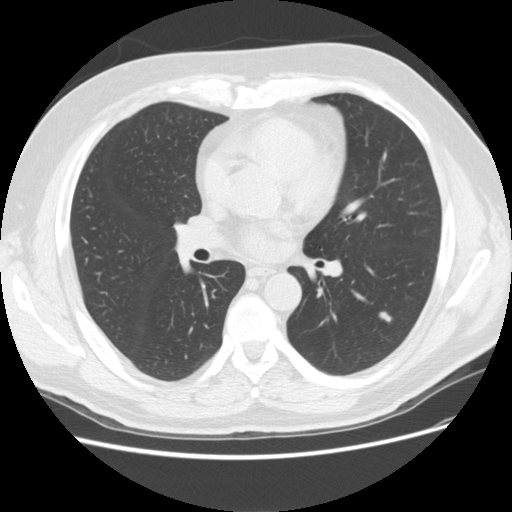
Slice 82/158 of a chest CT, counting up from the lowest; image width 370 mm, slice thickness 2.50 mm. Pulmonary nodule, outlined by one of the four readers. Box on this slice left=380, top=311, right=391, bottom=321, that reader's outline on this slice; longest diameter on this slice 9.8 mm. That reader's ratings, for the whole nodule: texture 5/5 (solid); margin 5/5 (circumscribed); sphericity 5/5 (round); calcification absent; internal structure soft tissue; subtlety 2/5; malignancy likelihood 3/5. Scale key (1–5): texture non-solid→solid, margin indistinct→circumscribed, sphericity linear→round, subtlety extremely subtle→obvious, malignancy likelihood highly unlikely→highly suspicious of cancer. Box edges are in pixels from the top-left corner of the image.
Scan settings: 120 kVp, STANDARD reconstruction kernel.